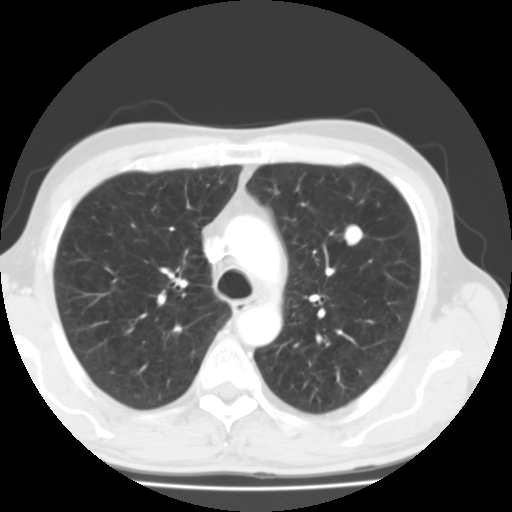
Chest CT, axial plane, 135 kVp, kernel FC01. Slice 83/119 from the bottom of the scan; thickness 3.00 mm; image width 328 mm.
Pulmonary nodule, outlined by all four readers. Box on this slice left=343, top=224, right=365, bottom=247, the union of the readers' outlines on this slice; longest diameter on this slice 14.9 mm on average over the four outlines (14.6–15.4 mm). The readers' prevailing ratings and who disagreed, for the whole nodule: texture 5/5 (solid) from all four readers; most readers (three of four) put margin at 5/5 (circumscribed), others 4/5 (one); sphericity 5/5 (round) by two of four readers; the rest gave 3/5 (ovoid) (one), 4/5 (one); calcification absent by three of four readers, central calcification (one); internal structure soft tissue, all four readers agreeing; subtlety 5/5 by three of four readers; the rest gave 4/5 (one); malignancy likelihood split among the readers: 1/5 (one), 3/5 (one), 4/5 (one), 5/5 (one). Scale key (1–5): texture non-solid→solid, margin indistinct→circumscribed, sphericity linear→round, subtlety extremely subtle→obvious, malignancy likelihood highly unlikely→highly suspicious of cancer. Box edges are in pixels from the top-left corner of the image.